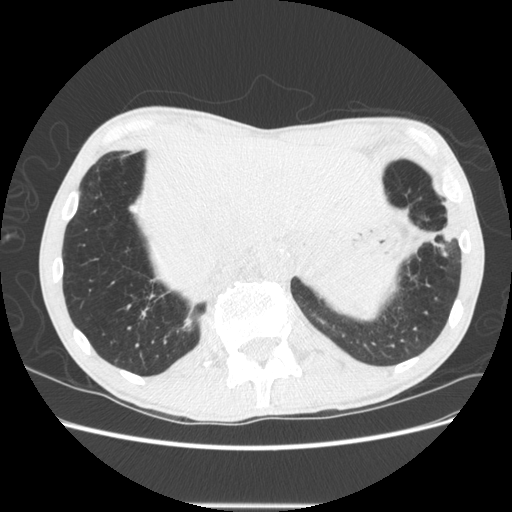
Chest CT, axial plane, 120 kVp, kernel STANDARD. Slice 117/605 from the bottom of the scan; thickness 1.25 mm; image width 360 mm.
Pulmonary nodule, outlined by one of the four readers. Box on this slice left=443, top=201, right=459, bottom=241, that reader's outline on this slice; longest diameter on this slice 28.4 mm. Ratings by that reader, for the whole nodule: texture 4/5; margin 4/5; sphericity 2/5; calcification absent; internal structure soft tissue; subtlety 5/5; malignancy likelihood 4/5. Scale key (1–5): texture non-solid→solid, margin indistinct→circumscribed, sphericity linear→round, subtlety extremely subtle→obvious, malignancy likelihood highly unlikely→highly suspicious of cancer. Box edges are in pixels from the top-left corner of the image.